Axial slice 206 of 280 of a chest CT (slice 1 is the lowest), reconstructed with the D kernel at 120 kVp; 1.00 mm slice thickness and 289 mm image width.
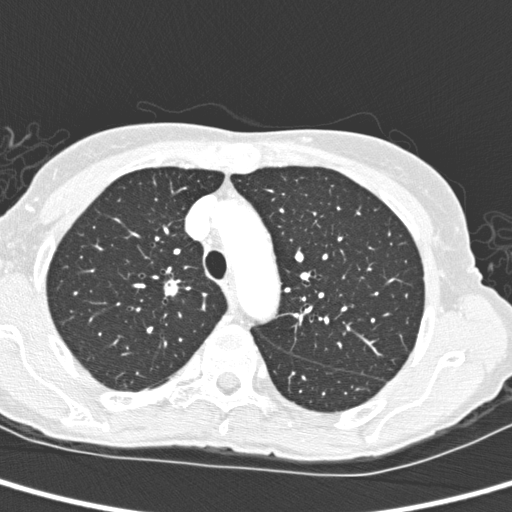
Pulmonary nodule outlined by all four readers; box left=163, top=278, right=178, bottom=297 (the union of the readers' outlines on this slice); longest diameter on this slice 10.6 mm on average over the four outlines (9.3–11.2 mm). Ratings, by the readers' most common answer with dissent counted, for the whole nodule: most readers (three of four) put texture at 5/5 (solid), others 4/5 (one); margin split among the readers: 4/5 (two), 5/5 (circumscribed) (two); sphericity 5/5 (round) by two of four readers; the rest gave 3/5 (ovoid) (one), 4/5 (one); calcification absent from all four readers; internal structure soft tissue from all four readers; subtlety split among the readers: 4/5 (two), 5/5 (two); malignancy likelihood 5/5 by two of four readers; the rest gave 2/5 (one), 4/5 (one). Scale key (1–5): texture non-solid→solid, margin indistinct→circumscribed, sphericity linear→round, subtlety extremely subtle→obvious, malignancy likelihood highly unlikely→highly suspicious of cancer. Box edges are in pixels from the top-left corner of the image.